One axial slice (61 of 139, counting up from the lowest) of a chest CT acquired at 120 kVp with the STANDARD kernel; the image is 400 mm wide and the slice is 2.50 mm thick.
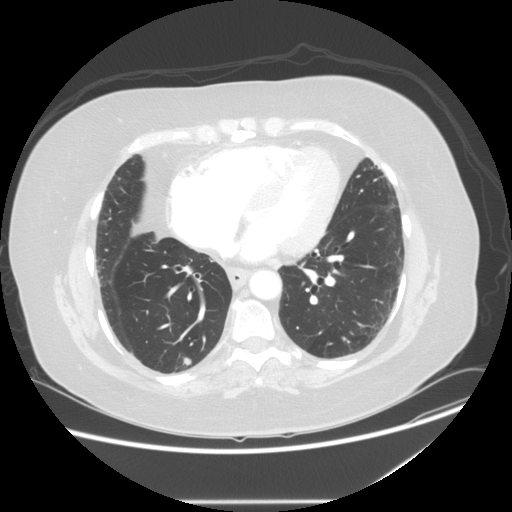
Pulmonary nodule, outlined by all four readers. Box on this slice left=182, top=357, right=192, bottom=366, the union of the readers' outlines on this slice; median longest diameter on this slice 8.3 mm (readers' outlines 7.4–8.9 mm). Ratings, median across the readers with their spread, for the whole nodule: texture 5/5 (solid) at the median of four readers, spread 4/5 to 5/5 (solid); median margin 4/5 (readers ranged 3/5 to 4/5); sphericity 5/5 (round) at the median of four readers, spread 4/5 to 5/5 (round); calcification absent, all four readers agreeing; internal structure soft tissue, all four readers agreeing; median subtlety 4/5 (readers ranged 3–5); malignancy likelihood 3.5/5 at the median of four readers, spread 3–4. Scale key (1–5): texture non-solid→solid, margin indistinct→circumscribed, sphericity linear→round, subtlety extremely subtle→obvious, malignancy likelihood highly unlikely→highly suspicious of cancer. Box edges are in pixels from the top-left corner of the image.